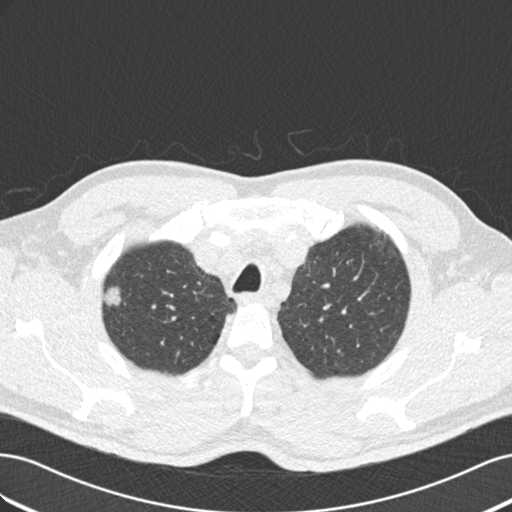
One axial slice (150 of 187, counting up from the lowest) of a chest CT acquired at 120 kVp with the B30f kernel; the image is 360 mm wide and the slice is 2.00 mm thick.
Pulmonary nodule at left=104, top=285, right=121, bottom=308 (box = the union of the readers' outlines on this slice), outlined by all four readers; longest diameter on this slice 15.5 mm on average over the four outlines (13.7–17.6 mm). Ratings, by the readers' most common answer with dissent counted, for the whole nodule: texture split among the readers: 4/5 (two), 5/5 (solid) (two); margin split among the readers: 2/5 (one), 3/5 (one), 4/5 (one), 5/5 (circumscribed) (one); sphericity 4/5 by two of four readers; the rest gave 2/5 (one), 5/5 (round) (one); calcification absent, all four readers agreeing; internal structure soft tissue, all four readers agreeing; subtlety 5/5 from all four readers; malignancy likelihood 5/5 by three of four readers; the rest gave 3/5 (one). Scale key (1–5): texture non-solid→solid, margin indistinct→circumscribed, sphericity linear→round, subtlety extremely subtle→obvious, malignancy likelihood highly unlikely→highly suspicious of cancer. Box edges are in pixels from the top-left corner of the image.